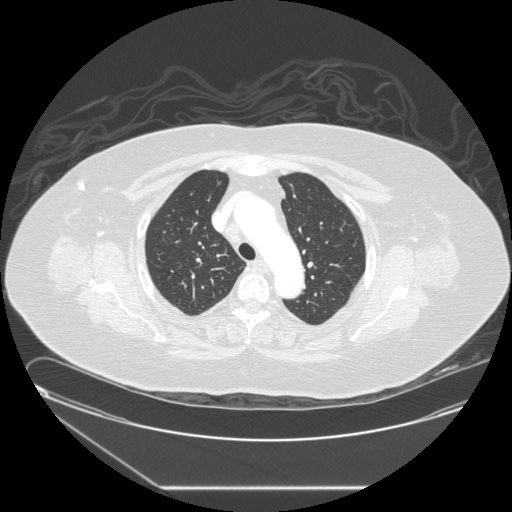
Chest CT, axial plane, 120 kVp, kernel STANDARD. Slice 203/257 from the bottom of the scan; thickness 1.25 mm; image width 436 mm.
This slice carries no reader outline of a nodule 3 mm or larger.